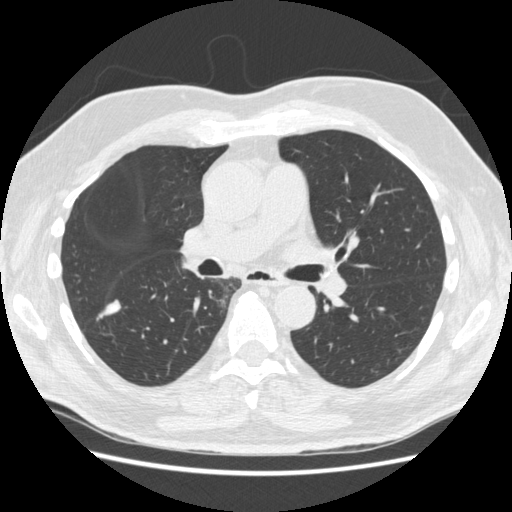
This is axial slice 293 of 557 (slice 1 is the lowest) of a chest CT; the image is 360 mm wide and the slice is 1.25 mm thick. Pulmonary nodule outlined by all four readers; box left=96, top=299, right=122, bottom=321 (the union of the readers' outlines on this slice); the four outlines give a longest diameter on this slice between 14.0 and 21.5 mm. The readers' ratings, as ranges where they differ, for the whole nodule: texture from 4/5 to 5/5 (solid) across the four readers; margin from 3/5 to 5/5 (circumscribed) across the four readers; sphericity from 2/5 to 3/5 (ovoid) across the four readers; calcification absent, all four readers agreeing; internal structure soft tissue, all four readers agreeing; subtlety from 4/5 to 5/5 across the four readers; malignancy likelihood 2–5/5 (the readers disagree). Scale key (1–5): texture non-solid→solid, margin indistinct→circumscribed, sphericity linear→round, subtlety extremely subtle→obvious, malignancy likelihood highly unlikely→highly suspicious of cancer. Box edges are in pixels from the top-left corner of the image.
Acquired at 120 kVp and reconstructed with the STANDARD kernel.